Axial chest CT slice 111 of 133 (counted from the lowest slice); tube voltage 120 kVp, convolution kernel STANDARD; slices 2.50 mm thick, image width 440 mm.
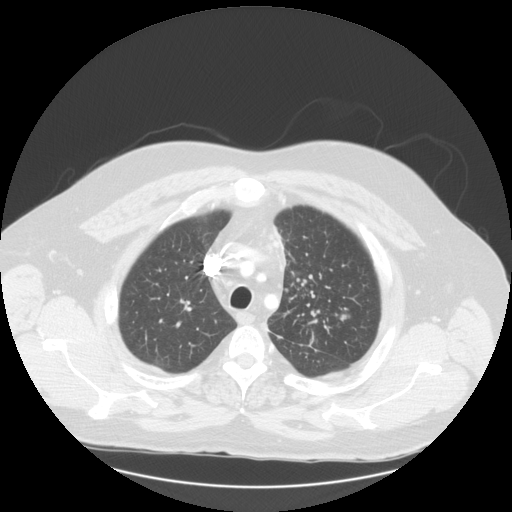
Pulmonary nodule outlined by all four readers; box left=339, top=313, right=351, bottom=323 (the union of the readers' outlines on this slice); longest diameter on this slice 8.3 mm on average over the four outlines (6.9–11.2 mm). Ratings, by the readers' most common answer with dissent counted, for the whole nodule: texture split among the readers: 4/5 (two), 5/5 (solid) (two); margin 4/5 by two of four readers; the rest gave 3/5 (one), 5/5 (circumscribed) (one); sphericity 5/5 (round) by two of four readers; the rest gave 3/5 (ovoid) (one), 4/5 (one); calcification absent, all four readers agreeing; internal structure soft tissue from all four readers; subtlety 5/5 by three of four readers; the rest gave 3/5 (one); malignancy likelihood split among the readers: 4/5 (two), 5/5 (two). Scale key (1–5): texture non-solid→solid, margin indistinct→circumscribed, sphericity linear→round, subtlety extremely subtle→obvious, malignancy likelihood highly unlikely→highly suspicious of cancer. Box edges are in pixels from the top-left corner of the image.